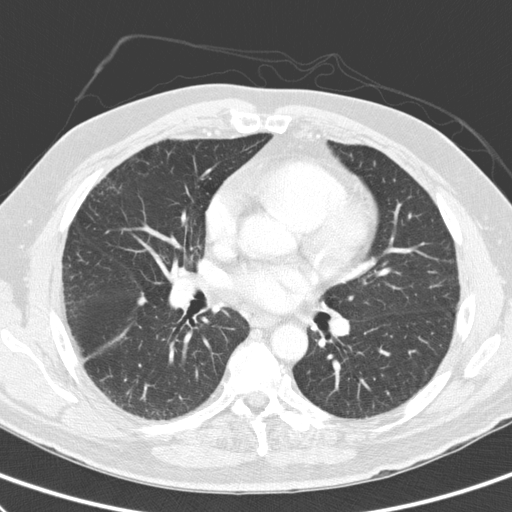
One axial slice (159 of 300, counting up from the lowest) of a chest CT acquired at 120 kVp with the D kernel; the image is 339 mm wide and the slice is 2.00 mm thick.
Pulmonary nodule, outlined by three of the four readers. Box on this slice left=137, top=292, right=147, bottom=306, the union of the readers' outlines on this slice; longest diameter on this slice 6.6–9.8 mm across the three outlines. The readers' ratings, as ranges where they differ, for the whole nodule: texture 5/5 (solid) from all three readers; margin 4/5, all three readers agreeing; sphericity from 3/5 (ovoid) to 4/5 across the three readers; calcification absent from all three readers; internal structure soft tissue from all three readers; subtlety from 4/5 to 5/5 across the three readers; malignancy likelihood 3–4/5 (the readers disagree). Scale key (1–5): texture non-solid→solid, margin indistinct→circumscribed, sphericity linear→round, subtlety extremely subtle→obvious, malignancy likelihood highly unlikely→highly suspicious of cancer. Box edges are in pixels from the top-left corner of the image.